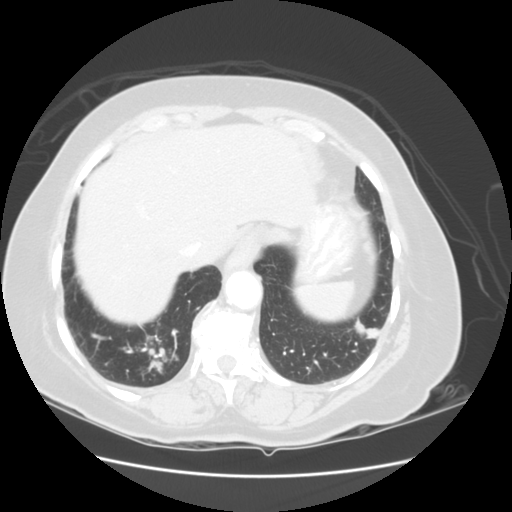
One axial slice (26 of 114, counting up from the lowest) of a chest CT acquired at 120 kVp with the STANDARD kernel; the image is 360 mm wide and the slice is 2.50 mm thick.
Pulmonary nodule outlined by two of the four readers; box left=354, top=320, right=379, bottom=339 (the union of the readers' outlines on this slice); the two outlines give a longest diameter on this slice between 17.4 and 19.5 mm. Ratings across the readers, for the whole nodule: texture 5/5 (solid) from both readers; margin 4/5, both readers agreeing; sphericity 3/5 (ovoid) from both readers; calcification absent, both readers agreeing; internal structure soft tissue, both readers agreeing; subtlety 5/5 from both readers; malignancy likelihood 5/5, both readers agreeing. Scale key (1–5): texture non-solid→solid, margin indistinct→circumscribed, sphericity linear→round, subtlety extremely subtle→obvious, malignancy likelihood highly unlikely→highly suspicious of cancer. Box edges are in pixels from the top-left corner of the image.